Axial slice 73 of 141 of a chest CT (slice 1 is the lowest), reconstructed with the STANDARD kernel at 120 kVp; 2.50 mm slice thickness and 300 mm image width.
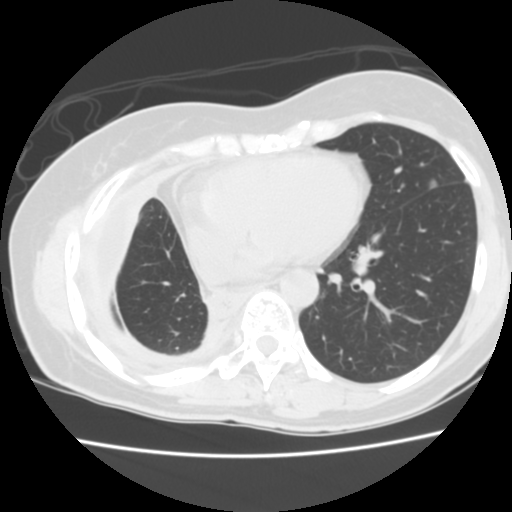
Pulmonary nodule, outlined by all four readers, three of them on this slice. Box on this slice left=428, top=177, right=438, bottom=190, the union of the readers' outlines on this slice; longest diameter on this slice 7.1 mm on average over the three outlines (6.2–7.9 mm). The readers' prevailing ratings and who disagreed, for the whole nodule: texture split among the readers: 4/5 (two), 5/5 (solid) (two); margin 4/5 by two of four readers; the rest gave 3/5 (one), 5/5 (circumscribed) (one); sphericity 3/5 (ovoid) by two of four readers; the rest gave 4/5 (one), 5/5 (round) (one); calcification absent, all four readers agreeing; internal structure soft tissue from all four readers; subtlety 5/5, all four readers agreeing; malignancy likelihood 4/5 by two of four readers; the rest gave 3/5 (one), 5/5 (one). Scale key (1–5): texture non-solid→solid, margin indistinct→circumscribed, sphericity linear→round, subtlety extremely subtle→obvious, malignancy likelihood highly unlikely→highly suspicious of cancer. Box edges are in pixels from the top-left corner of the image.